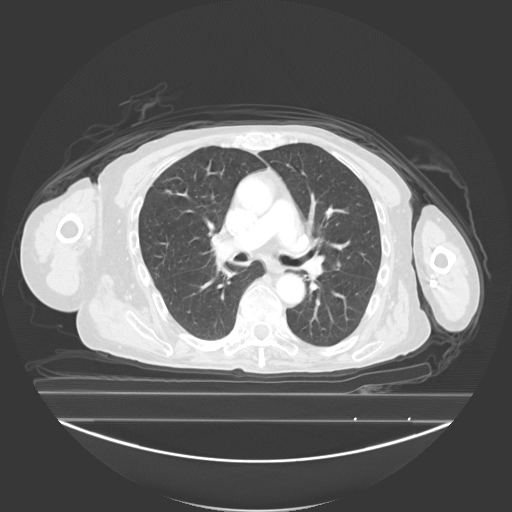
Axial slice 150 of 278 of a chest CT (slice 1 is the lowest), reconstructed with the B40s kernel at 130 kVp; 3.00 mm slice thickness and 500 mm image width.
Pulmonary nodule outlined by three of the four readers, two of them on this slice; box left=337, top=261, right=341, bottom=267 (the union of the readers' outlines on this slice); the two outlines give a longest diameter on this slice between 5.3 and 7.0 mm. The readers' ratings, as ranges where they differ, for the whole nodule: texture from 4/5 to 5/5 (solid) across the three readers; margin 4/5 from all three readers; sphericity from 4/5 to 5/5 (round) across the three readers; calcification absent from all three readers; internal structure soft tissue, all three readers agreeing; subtlety from 3/5 to 5/5 across the three readers; malignancy likelihood from 2/5 to 4/5 across the three readers. Scale key (1–5): texture non-solid→solid, margin indistinct→circumscribed, sphericity linear→round, subtlety extremely subtle→obvious, malignancy likelihood highly unlikely→highly suspicious of cancer. Box edges are in pixels from the top-left corner of the image.